One axial slice (241 of 417, counting up from the lowest) of a chest CT acquired at 120 kVp with the STANDARD kernel; the image is 360 mm wide and the slice is 1.25 mm thick.
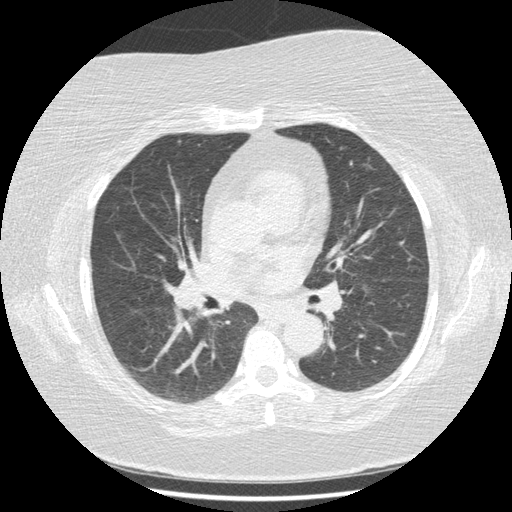
Pulmonary nodule outlined by all four readers, two of them on this slice; box left=361, top=283, right=373, bottom=294 (the union of the readers' outlines on this slice); longest diameter on this slice 8.3 mm on average over the two outlines (7.2–9.5 mm). Ratings, by the readers' most common answer with dissent counted, for the whole nodule: texture 5/5 (solid), all four readers agreeing; margin 4/5 by three of four readers; the rest gave 5/5 (circumscribed) (one); sphericity 3/5 (ovoid) by two of four readers; the rest gave 4/5 (one), 5/5 (round) (one); calcification absent from all four readers; internal structure soft tissue from all four readers; subtlety split among the readers: 4/5 (two), 5/5 (two); most readers (three of four) put malignancy likelihood at 3/5, others 4/5 (one). Scale key (1–5): texture non-solid→solid, margin indistinct→circumscribed, sphericity linear→round, subtlety extremely subtle→obvious, malignancy likelihood highly unlikely→highly suspicious of cancer. Box edges are in pixels from the top-left corner of the image.